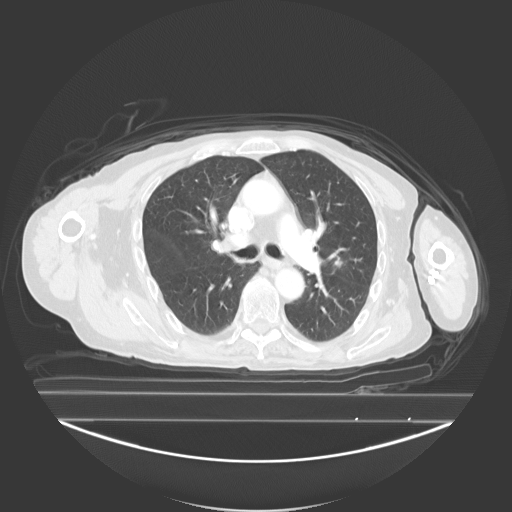
Chest CT, axial plane, 130 kVp, kernel B40s. Slice 164/278 from the bottom of the scan; thickness 3.00 mm; image width 500 mm.
Pulmonary nodule, outlined by three of the four readers, two of them on this slice. Box on this slice left=335, top=259, right=342, bottom=267, the union of the readers' outlines on this slice; median longest diameter on this slice 7.8 mm (readers' outlines 7.6–8.1 mm). Ratings, median across the readers with their spread, for the whole nodule: texture 5/5 (solid) at the median of three readers, spread 4/5 to 5/5 (solid); margin 4/5 from all three readers; sphericity 5/5 (round) at the median of three readers, spread 4/5 to 5/5 (round); calcification absent, all three readers agreeing; internal structure soft tissue from all three readers; subtlety 4/5 at the median of three readers, spread 3–5; malignancy likelihood 3/5 at the median of three readers, spread 2–4. Scale key (1–5): texture non-solid→solid, margin indistinct→circumscribed, sphericity linear→round, subtlety extremely subtle→obvious, malignancy likelihood highly unlikely→highly suspicious of cancer. Box edges are in pixels from the top-left corner of the image.